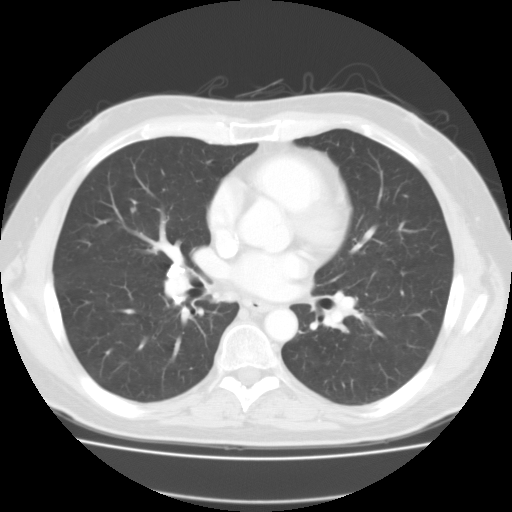
One axial slice (74 of 127, counting up from the lowest) of a chest CT acquired at 135 kVp with the FC01 kernel; the image is 384 mm wide and the slice is 3.00 mm thick.
Two pulmonary nodules on this slice, listed from the image's left to its right. (1) Pulmonary nodule at left=131, top=207, right=137, bottom=214 (box = the union of the readers' outlines on this slice), outlined by two of the four readers; longest diameter on this slice 6.5 mm on average over the two outlines (6.5 mm). Ratings, by the readers' most common answer with dissent counted, for the whole nodule: texture split among the readers: 1/5 (non-solid) (one), 5/5 (solid) (one); margin 2/5, both readers agreeing; sphericity 4/5, both readers agreeing; calcification absent from both readers; internal structure soft tissue, both readers agreeing; subtlety split among the readers: 1/5 (one), 2/5 (one); malignancy likelihood split among the readers: 1/5 (one), 3/5 (one). (2) Pulmonary nodule, outlined by one of the four readers. Box on this slice left=401, top=271, right=407, bottom=277, that reader's outline on this slice; longest diameter on this slice 5.4 mm. That reader's ratings, for the whole nodule: texture 2/5; margin 2/5; sphericity 3/5 (ovoid); calcification absent; internal structure soft tissue; subtlety 1/5; malignancy likelihood 3/5. Scale key (1–5): texture non-solid→solid, margin indistinct→circumscribed, sphericity linear→round, subtlety extremely subtle→obvious, malignancy likelihood highly unlikely→highly suspicious of cancer. Box edges are in pixels from the top-left corner of the image.